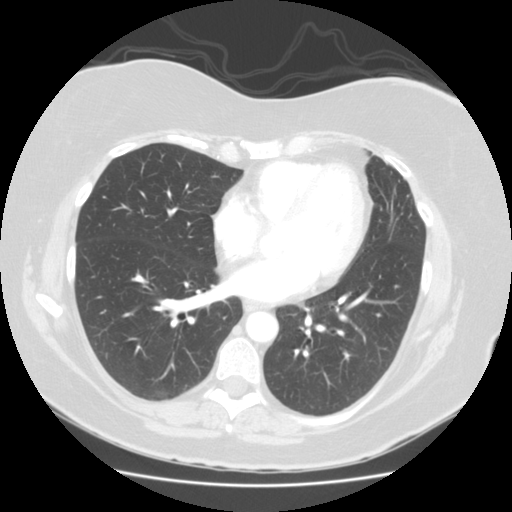
Chest CT, axial plane, 120 kVp, kernel STANDARD. Slice 70/127 from the bottom of the scan; thickness 2.50 mm; image width 360 mm.
None of the four readers outlined a nodule of 3 mm or more on this slice.